Axial chest CT slice 51 of 125 (counted from the lowest slice); tube voltage 135 kVp, convolution kernel FC01; slices 3.00 mm thick, image width 369 mm.
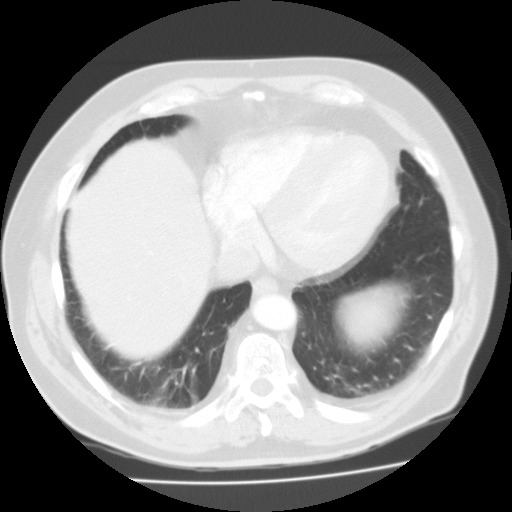
Pulmonary nodule, outlined by all four readers, one of them on this slice. Box on this slice left=428, top=315, right=432, bottom=319, the one reader's outline on this slice; longest diameter on this slice 4.1 mm. Ratings, by the readers' most common answer with dissent counted, for the whole nodule: texture 3/5 (part-solid) by two of four readers; the rest gave 4/5 (one), 5/5 (solid) (one); margin split among the readers: 1/5 (indistinct) (one), 2/5 (one), 4/5 (one), 5/5 (circumscribed) (one); most readers (three of four) put sphericity at 3/5 (ovoid), others 4/5 (one); calcification absent from all four readers; internal structure soft tissue from all four readers; subtlety 4/5 by two of four readers; the rest gave 3/5 (one), 5/5 (one); malignancy likelihood 3/5 by three of four readers; the rest gave 2/5 (one). Scale key (1–5): texture non-solid→solid, margin indistinct→circumscribed, sphericity linear→round, subtlety extremely subtle→obvious, malignancy likelihood highly unlikely→highly suspicious of cancer. Box edges are in pixels from the top-left corner of the image.